One axial slice (107 of 147, counting up from the lowest) of a chest CT acquired at 120 kVp with the LUNG kernel; the image is 380 mm wide and the slice is 2.50 mm thick.
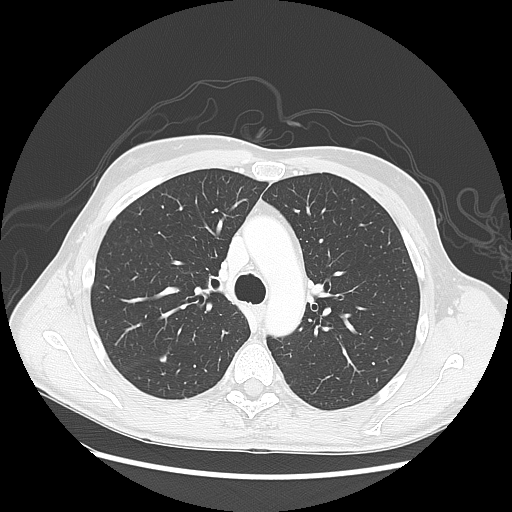
Pulmonary nodule outlined by three of the four readers; box left=159, top=355, right=167, bottom=363 (the union of the readers' outlines on this slice); median longest diameter on this slice 6.4 mm (readers' outlines 5.7–6.4 mm). Median ratings and the readers' spread, for the whole nodule: texture 5/5 (solid) from all three readers; median margin 4/5 (readers ranged 4/5 to 5/5 (circumscribed)); sphericity 4/5 at the median of three readers, spread 3/5 (ovoid) to 4/5; calcification absent from all three readers; internal structure soft tissue, all three readers agreeing; median subtlety 3/5 (readers ranged 2–5); malignancy likelihood 3/5 from all three readers. Scale key (1–5): texture non-solid→solid, margin indistinct→circumscribed, sphericity linear→round, subtlety extremely subtle→obvious, malignancy likelihood highly unlikely→highly suspicious of cancer. Box edges are in pixels from the top-left corner of the image.